Axial slice 177 of 289 of a chest CT (slice 1 is the lowest), reconstructed with the STANDARD kernel at 120 kVp; 1.25 mm slice thickness and 391 mm image width.
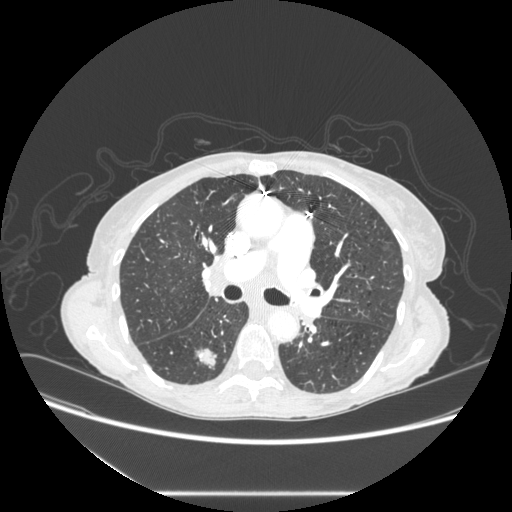
Pulmonary nodule, outlined by all four readers. Box on this slice left=194, top=348, right=217, bottom=368, the union of the readers' outlines on this slice; longest diameter on this slice 19.2 mm on average over the four outlines (18.4–20.0 mm). The readers' prevailing ratings and who disagreed, for the whole nodule: texture split among the readers: 4/5 (two), 5/5 (solid) (two); margin 4/5, all four readers agreeing; sphericity 3/5 (ovoid) by three of four readers; the rest gave 5/5 (round) (one); calcification absent from all four readers; internal structure soft tissue, all four readers agreeing; most readers (three of four) put subtlety at 5/5, others 4/5 (one); malignancy likelihood 5/5 by two of four readers; the rest gave 3/5 (one), 4/5 (one). Scale key (1–5): texture non-solid→solid, margin indistinct→circumscribed, sphericity linear→round, subtlety extremely subtle→obvious, malignancy likelihood highly unlikely→highly suspicious of cancer. Box edges are in pixels from the top-left corner of the image.